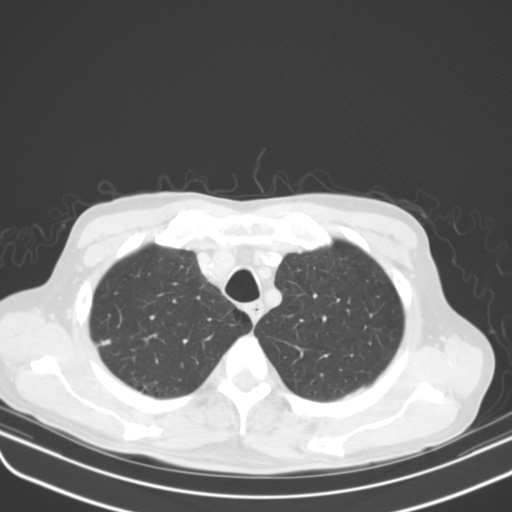
Axial chest CT slice 112 of 135 (counted from the lowest slice); tube voltage 130 kVp, convolution kernel B31s; slices 3.00 mm thick, image width 364 mm.
Pulmonary nodule, outlined by one of the four readers. Box on this slice left=99, top=339, right=111, bottom=346, that reader's outline on this slice; longest diameter on this slice 9.0 mm. Ratings by that reader, for the whole nodule: texture 5/5 (solid); margin 4/5; sphericity 3/5 (ovoid); calcification absent; internal structure soft tissue; subtlety 5/5; malignancy likelihood 3/5. Scale key (1–5): texture non-solid→solid, margin indistinct→circumscribed, sphericity linear→round, subtlety extremely subtle→obvious, malignancy likelihood highly unlikely→highly suspicious of cancer. Box edges are in pixels from the top-left corner of the image.